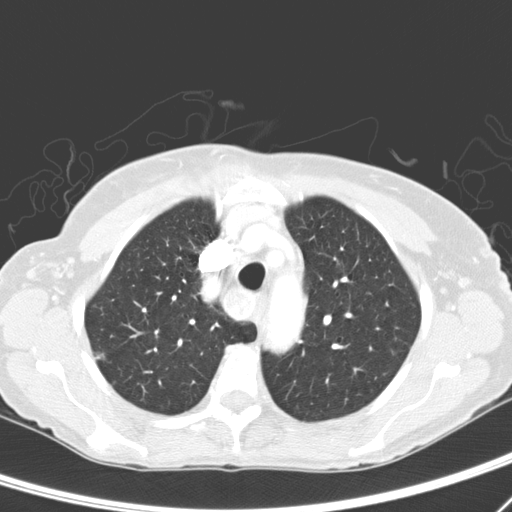
Slice 226/276 of a chest CT, counting up from the lowest; image width 316 mm, slice thickness 2.00 mm. Pulmonary nodule at left=95, top=352, right=105, bottom=360 (box = the union of the readers' outlines on this slice), outlined by two of the four readers; the two outlines give a longest diameter on this slice between 6.4 and 7.5 mm. The readers' ratings, as ranges where they differ, for the whole nodule: texture from 1/5 (non-solid) to 2/5 across the two readers; margin from 1/5 (indistinct) to 2/5 across the two readers; sphericity 4/5, both readers agreeing; calcification absent, both readers agreeing; internal structure soft tissue, both readers agreeing; subtlety rated between 3 and 4 out of 5 by the two readers; malignancy likelihood 3/5 from both readers. Scale key (1–5): texture non-solid→solid, margin indistinct→circumscribed, sphericity linear→round, subtlety extremely subtle→obvious, malignancy likelihood highly unlikely→highly suspicious of cancer. Box edges are in pixels from the top-left corner of the image.
Tube voltage 120 kVp; convolution kernel D.